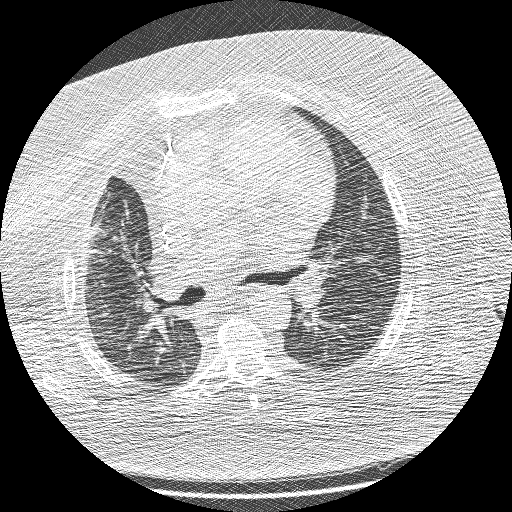
Chest CT, axial plane, 120 kVp, kernel BONE. Slice 122/208 from the bottom of the scan; thickness 1.25 mm; image width 370 mm.
Pulmonary nodule at left=91, top=225, right=105, bottom=239 (box = the one reader's outline on this slice), outlined by all four readers, one of them on this slice; longest diameter on this slice 11.9 mm. Ratings, median across the readers with their spread, for the whole nodule: texture 5/5 (solid) from all four readers; median margin 3/5 (readers ranged 1/5 (indistinct) to 3/5); sphericity 3/5 (ovoid) at the median of four readers, spread 3/5 (ovoid) to 4/5; calcification absent, all four readers agreeing; internal structure soft tissue from all four readers; subtlety 5/5, all four readers agreeing; malignancy likelihood 5/5, all four readers agreeing. Scale key (1–5): texture non-solid→solid, margin indistinct→circumscribed, sphericity linear→round, subtlety extremely subtle→obvious, malignancy likelihood highly unlikely→highly suspicious of cancer. Box edges are in pixels from the top-left corner of the image.